One axial slice (56 of 133, counting up from the lowest) of a chest CT acquired at 120 kVp with the STANDARD kernel; the image is 360 mm wide and the slice is 2.50 mm thick.
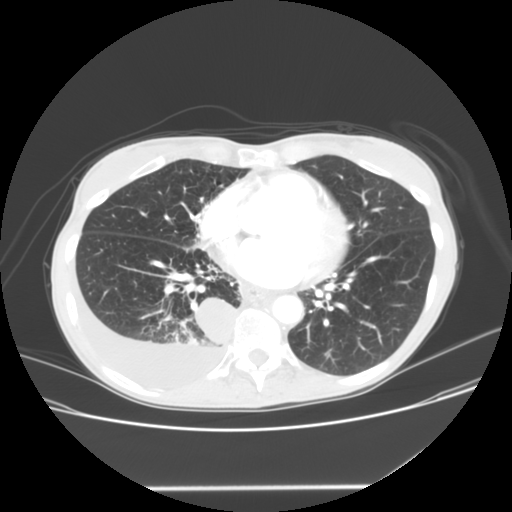
Pulmonary nodule, outlined by two of the four readers. Box on this slice left=194, top=299, right=234, bottom=344, the union of the readers' outlines on this slice; median longest diameter on this slice 32.9 mm (readers' outlines 32.8–32.9 mm). Median ratings and the readers' spread, for the whole nodule: median texture 4.5/5 (readers ranged 4/5 to 5/5 (solid)); margin 5/5 (circumscribed) from both readers; sphericity 4.5/5 at the median of two readers, spread 4/5 to 5/5 (round); calcification absent from both readers; internal structure soft tissue from both readers; subtlety 5/5 from both readers; malignancy likelihood 2.5/5 at the median of two readers, spread 2–3. Scale key (1–5): texture non-solid→solid, margin indistinct→circumscribed, sphericity linear→round, subtlety extremely subtle→obvious, malignancy likelihood highly unlikely→highly suspicious of cancer. Box edges are in pixels from the top-left corner of the image.